Axial slice 182 of 417 of a chest CT (slice 1 is the lowest), reconstructed with the STANDARD kernel at 120 kVp; 1.25 mm slice thickness and 360 mm image width.
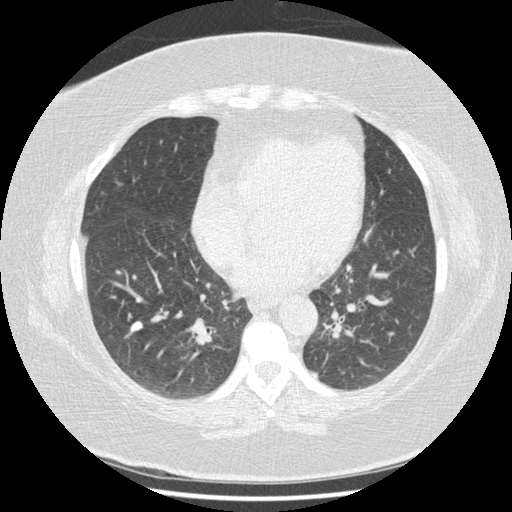
Pulmonary nodule at left=131, top=321, right=143, bottom=332 (box = the union of the readers' outlines on this slice), outlined by all four readers; median longest diameter on this slice 9.4 mm (readers' outlines 9.2–10.1 mm). Median ratings and the readers' spread, for the whole nodule: texture 5/5 (solid), all four readers agreeing; margin 5/5 (circumscribed) from all four readers; sphericity 4/5 at the median of four readers, spread 3/5 (ovoid) to 4/5; calcification: solid calcification (three), absent (one); internal structure soft tissue from all four readers; subtlety 5/5 from all four readers; malignancy likelihood 1/5, all four readers agreeing. Scale key (1–5): texture non-solid→solid, margin indistinct→circumscribed, sphericity linear→round, subtlety extremely subtle→obvious, malignancy likelihood highly unlikely→highly suspicious of cancer. Box edges are in pixels from the top-left corner of the image.